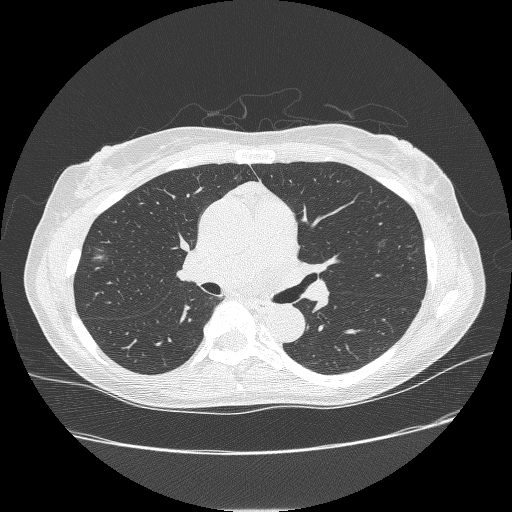
Axial chest CT slice 152 of 238 (counted from the lowest slice); tube voltage 120 kVp, convolution kernel BONE; slices 1.25 mm thick, image width 360 mm.
Two pulmonary nodules on this slice, listed from the image's left to its right. (1) Pulmonary nodule, outlined by two of the four readers. Box on this slice left=91, top=254, right=106, bottom=263, the union of the readers' outlines on this slice; longest diameter on this slice 9.8 mm on average over the two outlines (9.8 mm). Ratings, by the readers' most common answer with dissent counted, for the whole nodule: texture 1/5 (non-solid), both readers agreeing; margin 1/5 (indistinct) from both readers; sphericity split among the readers: 3/5 (ovoid) (one), 4/5 (one); calcification absent, both readers agreeing; internal structure soft tissue, both readers agreeing; subtlety 4/5, both readers agreeing; malignancy likelihood split among the readers: 3/5 (one), 4/5 (one). (2) Pulmonary nodule at left=376, top=239, right=388, bottom=248 (box = the union of the readers' outlines on this slice), outlined by three of the four readers; the three outlines give a longest diameter on this slice between 7.6 and 9.8 mm. Ratings across the readers, for the whole nodule: texture 1/5 (non-solid), all three readers agreeing; margin from 1/5 (indistinct) to 2/5 across the three readers; sphericity from 2/5 to 4/5 across the three readers; calcification absent from all three readers; internal structure soft tissue, all three readers agreeing; subtlety 2–4/5 (the readers disagree); malignancy likelihood from 3/5 to 4/5 across the three readers. Scale key (1–5): texture non-solid→solid, margin indistinct→circumscribed, sphericity linear→round, subtlety extremely subtle→obvious, malignancy likelihood highly unlikely→highly suspicious of cancer. Box edges are in pixels from the top-left corner of the image.